Axial chest CT slice 99 of 137 (counted from the lowest slice); tube voltage 140 kVp, convolution kernel BONE; slices 2.50 mm thick, image width 370 mm.
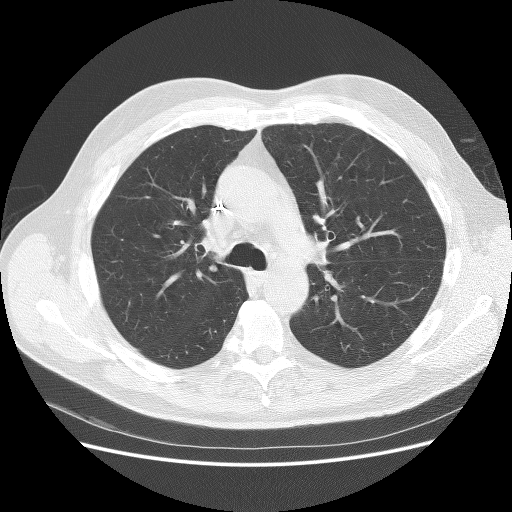
Pulmonary nodule outlined by all four readers; box left=208, top=264, right=218, bottom=273 (the union of the readers' outlines on this slice); the four outlines give a longest diameter on this slice between 7.1 and 7.8 mm. The readers' ratings, as ranges where they differ, for the whole nodule: texture from 4/5 to 5/5 (solid) across the four readers; margin from 4/5 to 5/5 (circumscribed) across the four readers; sphericity from 4/5 to 5/5 (round) across the four readers; calcification absent, all four readers agreeing; internal structure soft tissue from all four readers; subtlety rated between 3 and 4 out of 5 by the four readers; malignancy likelihood rated between 2 and 4 out of 5 by the four readers. Scale key (1–5): texture non-solid→solid, margin indistinct→circumscribed, sphericity linear→round, subtlety extremely subtle→obvious, malignancy likelihood highly unlikely→highly suspicious of cancer. Box edges are in pixels from the top-left corner of the image.